One axial slice (273 of 461, counting up from the lowest) of a chest CT acquired at 120 kVp with the STANDARD kernel; the image is 330 mm wide and the slice is 1.25 mm thick.
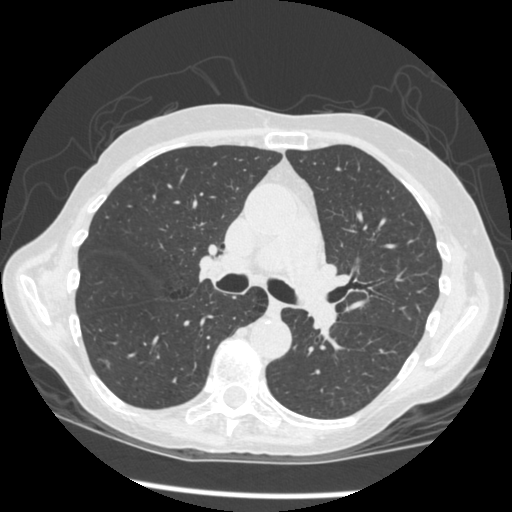
Pulmonary nodule at left=105, top=360, right=110, bottom=369 (box = the union of the readers' outlines on this slice), outlined by three of the four readers; longest diameter on this slice 5.5 mm on average over the three outlines (5.2–5.8 mm). The readers' prevailing ratings and who disagreed, for the whole nodule: most readers (two of three) put texture at 5/5 (solid), others 4/5 (one); margin split among the readers: 3/5 (one), 4/5 (one), 5/5 (circumscribed) (one); sphericity 4/5 by two of three readers; the rest gave 5/5 (round) (one); calcification absent, all three readers agreeing; internal structure soft tissue from all three readers; subtlety split among the readers: 2/5 (one), 3/5 (one), 4/5 (one); malignancy likelihood 2/5 by two of three readers; the rest gave 4/5 (one). Scale key (1–5): texture non-solid→solid, margin indistinct→circumscribed, sphericity linear→round, subtlety extremely subtle→obvious, malignancy likelihood highly unlikely→highly suspicious of cancer. Box edges are in pixels from the top-left corner of the image.